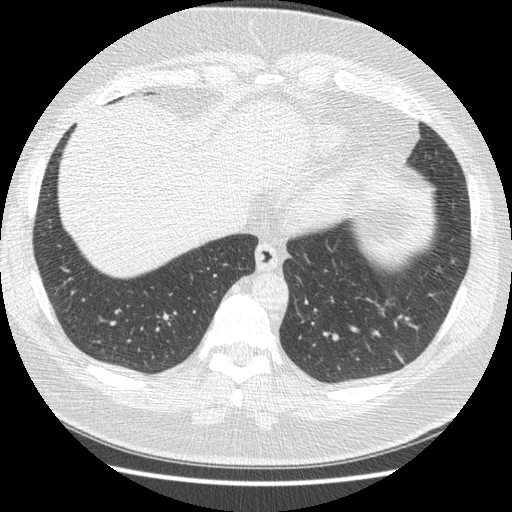
Slice 79/421 of a chest CT, counting up from the lowest; image width 360 mm, slice thickness 1.25 mm. Pulmonary nodule at left=395, top=350, right=403, bottom=363 (box = the union of the readers' outlines on this slice), outlined four times (the source holds four more outlines, not used), two of them on this slice; longest diameter on this slice 8.6 mm on average over the two outlines (6.5–10.7 mm). Ratings, by the readers' most common answer with dissent counted, for the whole nodule: texture 5/5 (solid) by three of four readers; the rest gave 4/5 (one); most readers (three of four) put margin at 4/5, others 3/5 (one); sphericity 2/5 by two of four readers; the rest gave 3/5 (ovoid) (one), 4/5 (one); calcification absent from all four readers; internal structure soft tissue from all four readers; most readers (three of four) put subtlety at 5/5, others 4/5 (one); malignancy likelihood split among the readers: 2/5 (one), 3/5 (one), 4/5 (one), 5/5 (one). Scale key (1–5): texture non-solid→solid, margin indistinct→circumscribed, sphericity linear→round, subtlety extremely subtle→obvious, malignancy likelihood highly unlikely→highly suspicious of cancer. Box edges are in pixels from the top-left corner of the image.
Tube voltage 120 kVp; convolution kernel STANDARD.